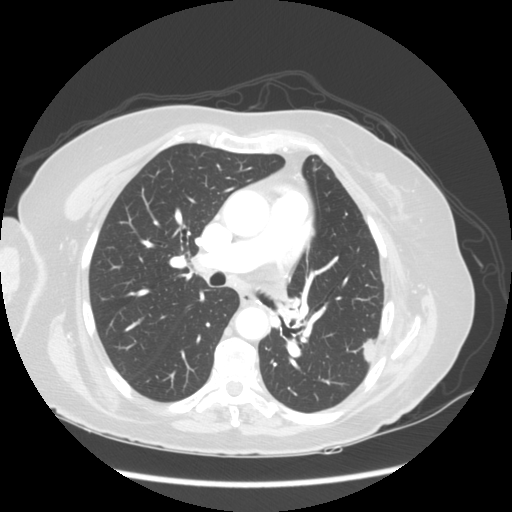
Axial slice 95 of 141 of a chest CT (slice 1 is the lowest), reconstructed with the STANDARD kernel at 120 kVp; 2.50 mm slice thickness and 360 mm image width.
Pulmonary nodule, outlined by all four readers. Box on this slice left=362, top=338, right=377, bottom=364, the union of the readers' outlines on this slice; the four outlines give a longest diameter on this slice between 17.1 and 18.3 mm. Ratings across the readers, for the whole nodule: texture 5/5 (solid), all four readers agreeing; margin from 3/5 to 4/5 across the four readers; sphericity from 2/5 to 4/5 across the four readers; calcification absent, all four readers agreeing; internal structure soft tissue from all four readers; subtlety 4–5/5 (the readers disagree); malignancy likelihood rated between 3 and 5 out of 5 by the four readers. Scale key (1–5): texture non-solid→solid, margin indistinct→circumscribed, sphericity linear→round, subtlety extremely subtle→obvious, malignancy likelihood highly unlikely→highly suspicious of cancer. Box edges are in pixels from the top-left corner of the image.